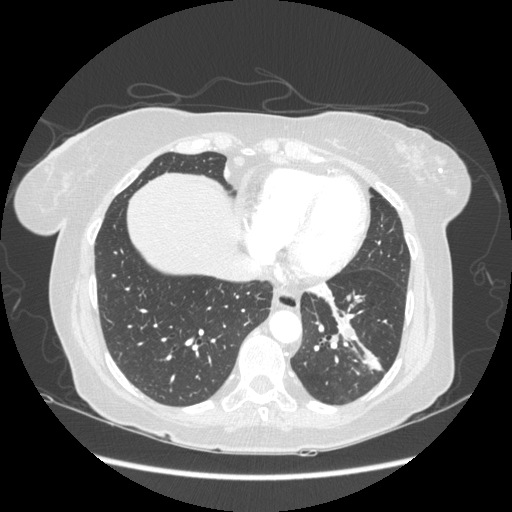
Axial chest CT slice 72 of 230 (counted from the lowest slice); tube voltage 120 kVp, convolution kernel STANDARD; slices 1.25 mm thick, image width 380 mm.
Pulmonary nodule at left=361, top=346, right=383, bottom=371 (box = the union of the readers' outlines on this slice), outlined by all four readers, three of them on this slice; the three outlines give a longest diameter on this slice between 11.5 and 23.8 mm. Ratings across the readers, for the whole nodule: texture 5/5 (solid), all four readers agreeing; margin from 3/5 to 5/5 (circumscribed) across the four readers; sphericity from 3/5 (ovoid) to 5/5 (round) across the four readers; calcification absent, all four readers agreeing; internal structure soft tissue from all four readers; subtlety 5/5 from all four readers; malignancy likelihood 3–5/5 (the readers disagree). Scale key (1–5): texture non-solid→solid, margin indistinct→circumscribed, sphericity linear→round, subtlety extremely subtle→obvious, malignancy likelihood highly unlikely→highly suspicious of cancer. Box edges are in pixels from the top-left corner of the image.